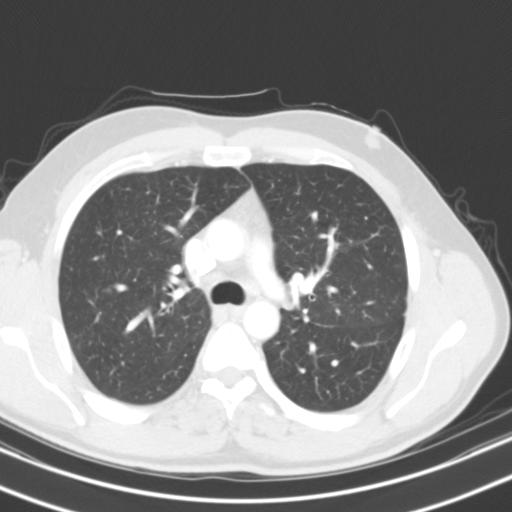
Slice 81/123 of a chest CT, counting up from the lowest; image width 331 mm, slice thickness 3.00 mm. No nodule of 3 mm or larger was outlined by any of the four readers on this slice.
Acquired at 130 kVp and reconstructed with the B31s kernel.